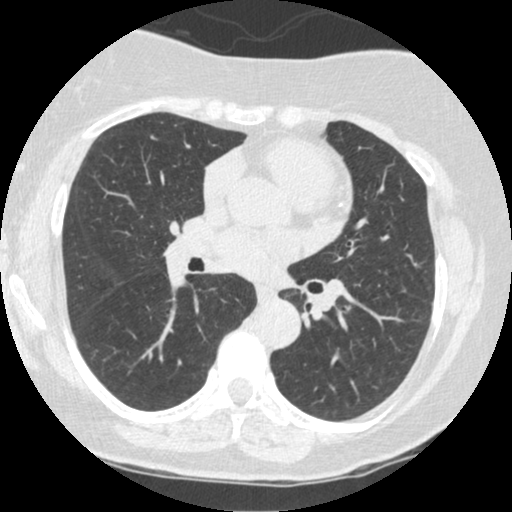
One axial slice (245 of 463, counting up from the lowest) of a chest CT acquired at 120 kVp with the STANDARD kernel; the image is 300 mm wide and the slice is 1.25 mm thick.
Pulmonary nodule outlined by two of the four readers, one of them on this slice; box left=150, top=135, right=157, bottom=140 (the one reader's outline on this slice); longest diameter on this slice 4.7 mm. Ratings across the readers, for the whole nodule: texture 5/5 (solid) from both readers; margin 4/5, both readers agreeing; sphericity from 2/5 to 3/5 (ovoid) across the two readers; calcification absent from both readers; internal structure soft tissue, both readers agreeing; subtlety 2–4/5 (the readers disagree); malignancy likelihood from 2/5 to 3/5 across the two readers. Scale key (1–5): texture non-solid→solid, margin indistinct→circumscribed, sphericity linear→round, subtlety extremely subtle→obvious, malignancy likelihood highly unlikely→highly suspicious of cancer. Box edges are in pixels from the top-left corner of the image.